One axial slice (178 of 341, counting up from the lowest) of a chest CT acquired at 120 kVp with the B45f kernel; the image is 380 mm wide and the slice is 1.00 mm thick.
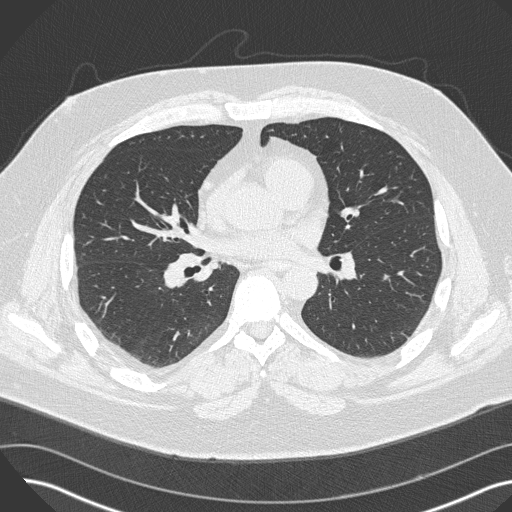
Pulmonary nodule, outlined by all four readers. Box on this slice left=383, top=274, right=389, bottom=280, the union of the readers' outlines on this slice; longest diameter on this slice 4.4 mm on average over the four outlines (3.1–5.8 mm). The readers' prevailing ratings and who disagreed, for the whole nodule: texture 5/5 (solid) from all four readers; margin split among the readers: 4/5 (two), 5/5 (circumscribed) (two); sphericity 5/5 (round) by two of four readers; the rest gave 3/5 (ovoid) (one), 4/5 (one); calcification absent from all four readers; internal structure soft tissue, all four readers agreeing; subtlety 3/5 by two of four readers; the rest gave 1/5 (one), 2/5 (one); malignancy likelihood split among the readers: 2/5 (two), 3/5 (two). Scale key (1–5): texture non-solid→solid, margin indistinct→circumscribed, sphericity linear→round, subtlety extremely subtle→obvious, malignancy likelihood highly unlikely→highly suspicious of cancer. Box edges are in pixels from the top-left corner of the image.